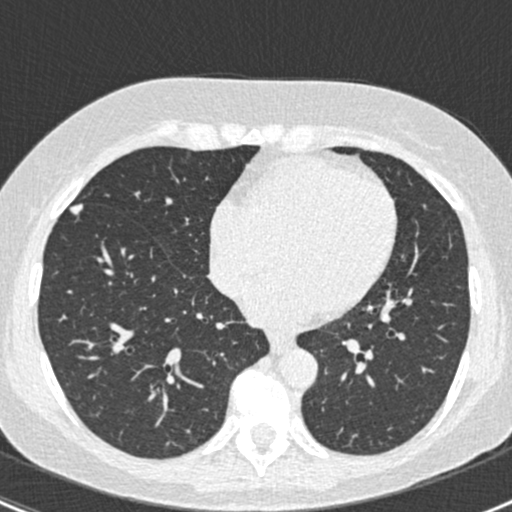
This is axial slice 194 of 429 (slice 1 is the lowest) of a chest CT; the image is 300 mm wide and the slice is 0.75 mm thick. Pulmonary nodule at left=69, top=203, right=84, bottom=216 (box = the union of the readers' outlines on this slice), outlined by three of the four readers; median longest diameter on this slice 9.7 mm (readers' outlines 8.7–9.7 mm). Median ratings and the readers' spread, for the whole nodule: texture 5/5 (solid), all three readers agreeing; median margin 4/5 (readers ranged 4/5 to 5/5 (circumscribed)); sphericity 3/5 (ovoid) at the median of three readers, spread 2/5 to 3/5 (ovoid); calcification absent from all three readers; internal structure soft tissue, all three readers agreeing; subtlety 5/5 from all three readers; malignancy likelihood 4/5 at the median of three readers, spread 2–4. Scale key (1–5): texture non-solid→solid, margin indistinct→circumscribed, sphericity linear→round, subtlety extremely subtle→obvious, malignancy likelihood highly unlikely→highly suspicious of cancer. Box edges are in pixels from the top-left corner of the image.
Acquired at 120 kVp and reconstructed with the B30f kernel.